Axial chest CT slice 387 of 465 (counted from the lowest slice); tube voltage 120 kVp, convolution kernel STANDARD; slices 1.25 mm thick, image width 360 mm.
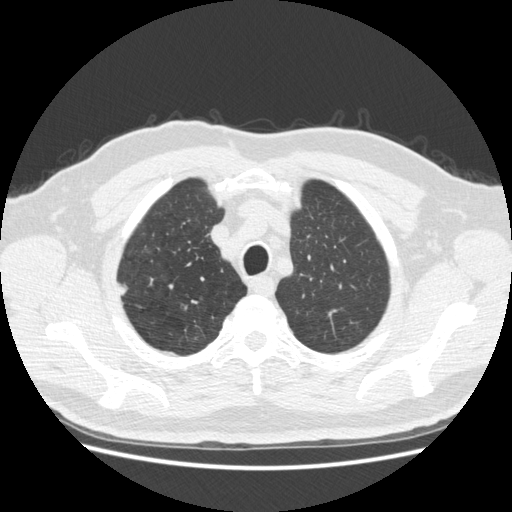
Pulmonary nodule, outlined by all four readers. Box on this slice left=118, top=282, right=129, bottom=297, the union of the readers' outlines on this slice; median longest diameter on this slice 9.5 mm (readers' outlines 7.2–10.9 mm). Median ratings and the readers' spread, for the whole nodule: texture 5/5 (solid), all four readers agreeing; median margin 5/5 (circumscribed) (readers ranged 4/5 to 5/5 (circumscribed)); sphericity 3.5/5 at the median of four readers, spread 3/5 (ovoid) to 5/5 (round); calcification absent, all four readers agreeing; internal structure soft tissue, all four readers agreeing; median subtlety 5/5 (readers ranged 4–5); median malignancy likelihood 4/5 (readers ranged 2–5). Scale key (1–5): texture non-solid→solid, margin indistinct→circumscribed, sphericity linear→round, subtlety extremely subtle→obvious, malignancy likelihood highly unlikely→highly suspicious of cancer. Box edges are in pixels from the top-left corner of the image.